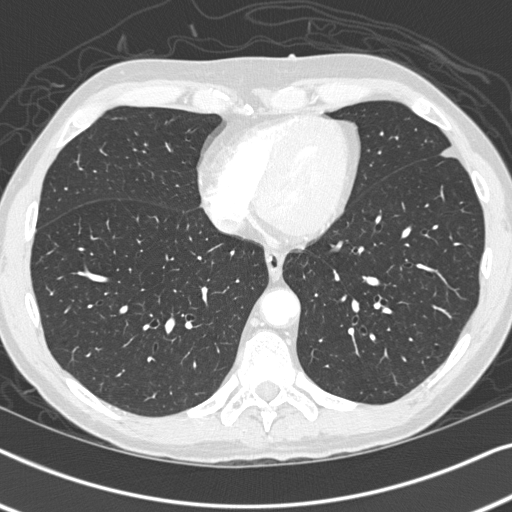
Axial chest CT slice 122 of 326 (counted from the lowest slice); tube voltage 120 kVp, convolution kernel B45f; slices 1.00 mm thick, image width 330 mm.
The readers outlined no nodule of 3 mm or more on this slice.